Axial slice 380 of 423 of a chest CT (slice 1 is the lowest), reconstructed with the B30f kernel at 120 kVp; 0.75 mm slice thickness and 266 mm image width.
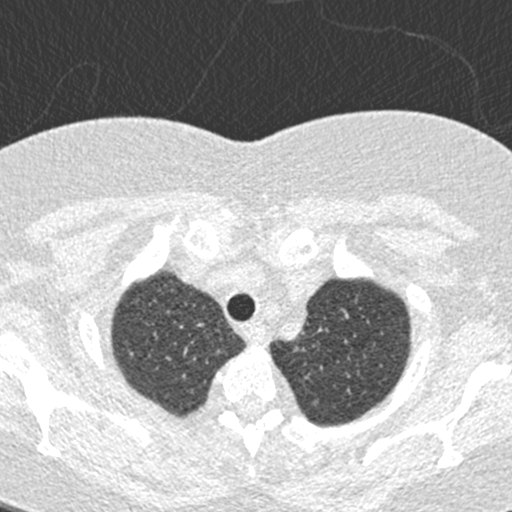
Pulmonary nodule, outlined by two of the four readers. Box on this slice left=129, top=351, right=134, bottom=357, the union of the readers' outlines on this slice; longest diameter on this slice 2.1 mm on average over the two outlines (0.7–3.5 mm). Ratings, by the readers' most common answer with dissent counted, for the whole nodule: texture 5/5 (solid) from both readers; margin 5/5 (circumscribed), both readers agreeing; sphericity 5/5 (round), both readers agreeing; calcification solid calcification from both readers; internal structure soft tissue from both readers; subtlety 5/5, both readers agreeing; malignancy likelihood 1/5 from both readers. Scale key (1–5): texture non-solid→solid, margin indistinct→circumscribed, sphericity linear→round, subtlety extremely subtle→obvious, malignancy likelihood highly unlikely→highly suspicious of cancer. Box edges are in pixels from the top-left corner of the image.